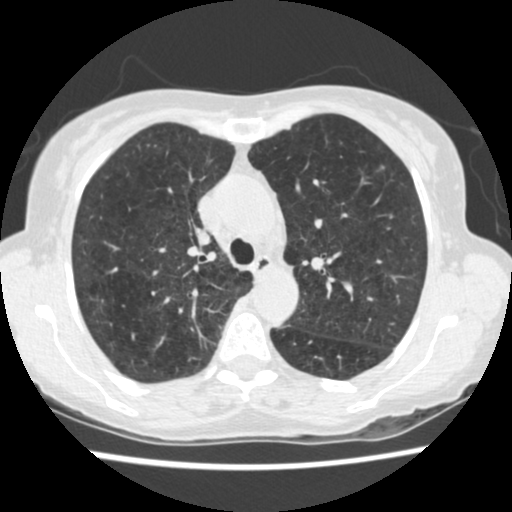
Slice 379/541 of a chest CT, counting up from the lowest; image width 300 mm, slice thickness 1.25 mm. Pulmonary nodule outlined by all four readers, one of them on this slice; box left=381, top=165, right=385, bottom=170 (the one reader's outline on this slice); longest diameter on this slice 3.4 mm. Ratings, median across the readers with their spread, for the whole nodule: median texture 5/5 (solid) (readers ranged 4/5 to 5/5 (solid)); median margin 4/5 (readers ranged 4/5 to 5/5 (circumscribed)); sphericity 3/5 (ovoid) at the median of four readers, spread 2/5 to 5/5 (round); calcification: absent (three), central calcification (one); internal structure soft tissue, all four readers agreeing; median subtlety 3.5/5 (readers ranged 3–5); malignancy likelihood 2.5/5 at the median of four readers, spread 1–4. Scale key (1–5): texture non-solid→solid, margin indistinct→circumscribed, sphericity linear→round, subtlety extremely subtle→obvious, malignancy likelihood highly unlikely→highly suspicious of cancer. Box edges are in pixels from the top-left corner of the image.
Acquired at 120 kVp and reconstructed with the STANDARD kernel.